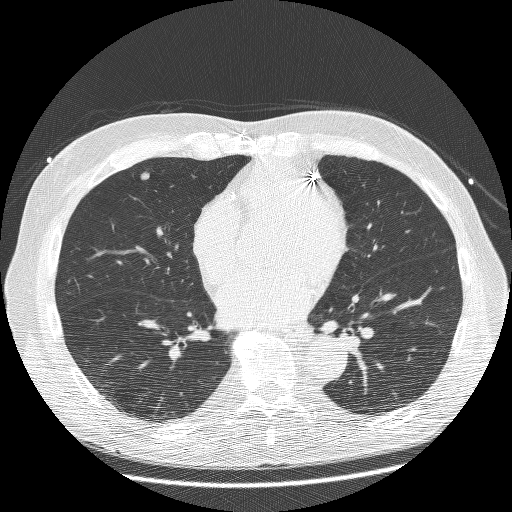
Axial chest CT slice 107 of 260 (counted from the lowest slice); 1.25 mm thick, image width 360 mm. Pulmonary nodule outlined by all four readers; box left=140, top=171, right=150, bottom=180 (the union of the readers' outlines on this slice); the four outlines give a longest diameter on this slice between 6.9 and 8.2 mm. Ratings across the readers, for the whole nodule: texture 5/5 (solid), all four readers agreeing; margin from 4/5 to 5/5 (circumscribed) across the four readers; sphericity from 3/5 (ovoid) to 5/5 (round) across the four readers; calcification absent, all four readers agreeing; internal structure soft tissue from all four readers; subtlety rated between 4 and 5 out of 5 by the four readers; malignancy likelihood 2–5/5 (the readers disagree). Scale key (1–5): texture non-solid→solid, margin indistinct→circumscribed, sphericity linear→round, subtlety extremely subtle→obvious, malignancy likelihood highly unlikely→highly suspicious of cancer. Box edges are in pixels from the top-left corner of the image.
Acquired at 120 kVp and reconstructed with the BONE kernel.